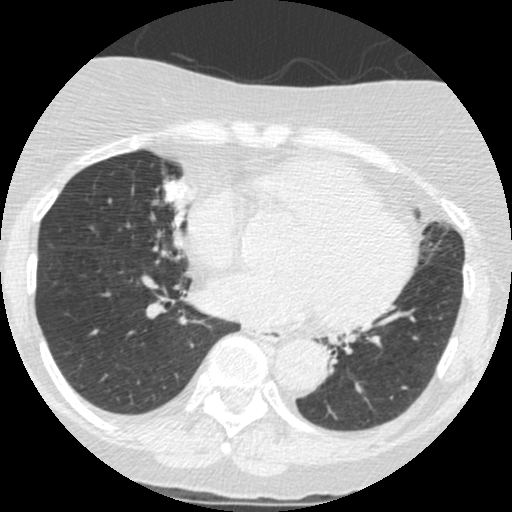
Axial chest CT slice 163 of 426 (counted from the lowest slice); 1.25 mm thick, image width 280 mm. Two pulmonary nodules are outlined on this slice; from the image's left to its right: (1) Pulmonary nodule, outlined by one of the four readers. Box on this slice left=161, top=250, right=167, bottom=257, that reader's outline on this slice; longest diameter on this slice 4.0 mm. Ratings by that reader, for the whole nodule: texture 5/5 (solid); margin 4/5; sphericity 4/5; calcification non-central calcification; internal structure soft tissue; subtlety 4/5; malignancy likelihood 2/5. (2) Pulmonary nodule outlined by all four readers; box left=162, top=178, right=191, bottom=209 (the union of the readers' outlines on this slice); median longest diameter on this slice 15.0 mm (readers' outlines 14.6–17.7 mm). Median ratings and the readers' spread, for the whole nodule: median texture 5/5 (solid) (readers ranged 4/5 to 5/5 (solid)); median margin 3.5/5 (readers ranged 2/5 to 5/5 (circumscribed)); sphericity 4/5 at the median of four readers, spread 3/5 (ovoid) to 5/5 (round); calcification: absent (three), non-central calcification (one); internal structure soft tissue from all four readers; median subtlety 4.5/5 (readers ranged 3–5); median malignancy likelihood 3.5/5 (readers ranged 2–4). Scale key (1–5): texture non-solid→solid, margin indistinct→circumscribed, sphericity linear→round, subtlety extremely subtle→obvious, malignancy likelihood highly unlikely→highly suspicious of cancer. Box edges are in pixels from the top-left corner of the image.
Scan settings: 120 kVp, STANDARD reconstruction kernel.